Axial chest CT slice 158 of 206 (counted from the lowest slice); tube voltage 120 kVp, convolution kernel B30f; slices 2.00 mm thick, image width 360 mm.
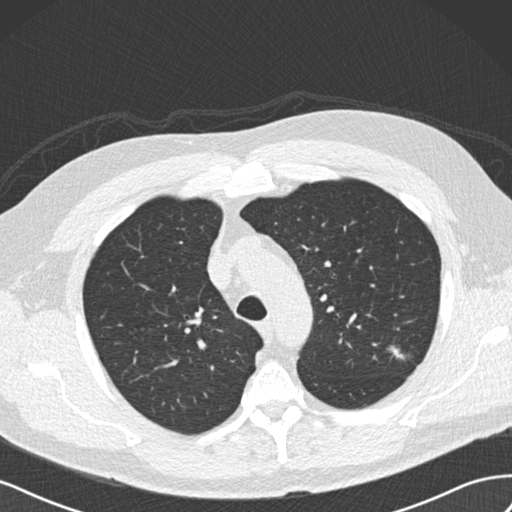
Pulmonary nodule at left=387, top=345, right=404, bottom=361 (box = the union of the readers' outlines on this slice), outlined by three of the four readers; the three outlines give a longest diameter on this slice between 12.7 and 14.9 mm. Ratings across the readers, for the whole nodule: texture from 1/5 (non-solid) to 3/5 (part-solid) across the three readers; margin from 1/5 (indistinct) to 3/5 across the three readers; sphericity 2/5 from all three readers; calcification absent, all three readers agreeing; internal structure: soft tissue (two), air (one); subtlety rated between 3 and 4 out of 5 by the three readers; malignancy likelihood from 3/5 to 4/5 across the three readers. Scale key (1–5): texture non-solid→solid, margin indistinct→circumscribed, sphericity linear→round, subtlety extremely subtle→obvious, malignancy likelihood highly unlikely→highly suspicious of cancer. Box edges are in pixels from the top-left corner of the image.